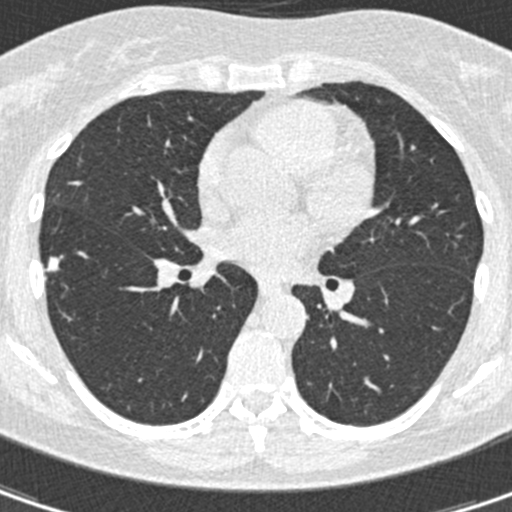
Axial chest CT slice 233 of 441 (counted from the lowest slice); tube voltage 120 kVp, convolution kernel B30f; slices 0.75 mm thick, image width 266 mm.
Pulmonary nodule at left=47, top=255, right=64, bottom=272 (box = the union of the readers' outlines on this slice), outlined by three of the four readers; longest diameter on this slice 9.2–11.4 mm across the three outlines. The readers' ratings, as ranges where they differ, for the whole nodule: texture from 4/5 to 5/5 (solid) across the three readers; margin from 4/5 to 5/5 (circumscribed) across the three readers; sphericity from 4/5 to 5/5 (round) across the three readers; calcification: absent (two), solid calcification (one); internal structure soft tissue, all three readers agreeing; subtlety from 4/5 to 5/5 across the three readers; malignancy likelihood 1–3/5 (the readers disagree). Scale key (1–5): texture non-solid→solid, margin indistinct→circumscribed, sphericity linear→round, subtlety extremely subtle→obvious, malignancy likelihood highly unlikely→highly suspicious of cancer. Box edges are in pixels from the top-left corner of the image.